Axial slice 282 of 588 of a chest CT (slice 1 is the lowest), reconstructed with the B50f kernel at 120 kVp; 0.60 mm slice thickness and 263 mm image width.
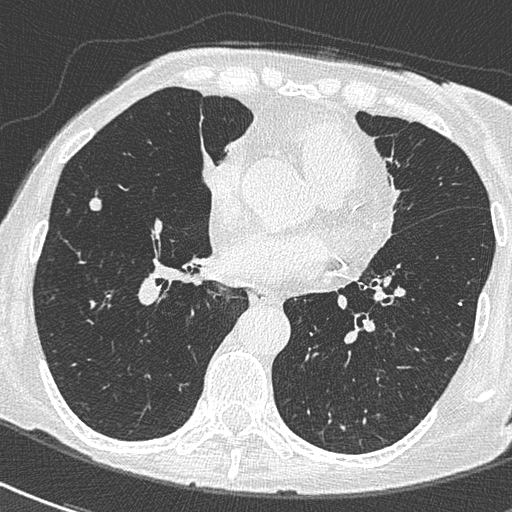
Pulmonary nodule outlined by all four readers; box left=89, top=188, right=102, bottom=212 (the union of the readers' outlines on this slice); the four outlines give a longest diameter on this slice between 7.7 and 12.5 mm. Ratings across the readers, for the whole nodule: texture 5/5 (solid), all four readers agreeing; margin from 4/5 to 5/5 (circumscribed) across the four readers; sphericity from 3/5 (ovoid) to 5/5 (round) across the four readers; calcification absent from all four readers; internal structure soft tissue, all four readers agreeing; subtlety from 4/5 to 5/5 across the four readers; malignancy likelihood 2–3/5 (the readers disagree). Scale key (1–5): texture non-solid→solid, margin indistinct→circumscribed, sphericity linear→round, subtlety extremely subtle→obvious, malignancy likelihood highly unlikely→highly suspicious of cancer. Box edges are in pixels from the top-left corner of the image.